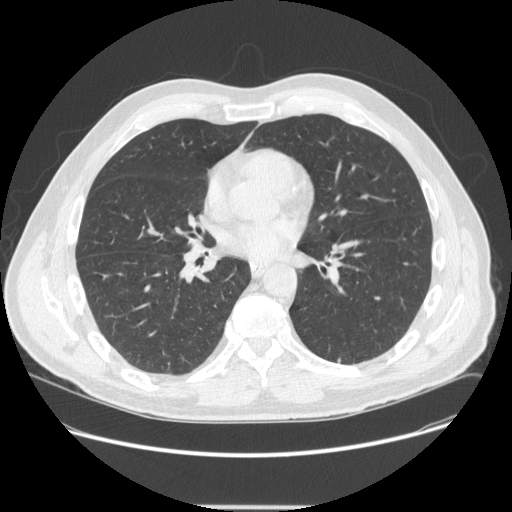
Axial chest CT slice 266 of 548 (counted from the lowest slice); 1.25 mm thick, image width 400 mm. Pulmonary nodule, outlined by three of the four readers. Box on this slice left=336, top=358, right=342, bottom=364, the union of the readers' outlines on this slice; longest diameter on this slice 4.3 mm on average over the three outlines (2.8–5.6 mm). Ratings, by the readers' most common answer with dissent counted, for the whole nodule: texture 5/5 (solid), all three readers agreeing; most readers (two of three) put margin at 5/5 (circumscribed), others 4/5 (one); most readers (two of three) put sphericity at 4/5, others 3/5 (ovoid) (one); calcification absent from all three readers; internal structure soft tissue from all three readers; subtlety split among the readers: 2/5 (one), 4/5 (one), 5/5 (one); most readers (two of three) put malignancy likelihood at 3/5, others 2/5 (one). Scale key (1–5): texture non-solid→solid, margin indistinct→circumscribed, sphericity linear→round, subtlety extremely subtle→obvious, malignancy likelihood highly unlikely→highly suspicious of cancer. Box edges are in pixels from the top-left corner of the image.
Acquired at 120 kVp and reconstructed with the STANDARD kernel.